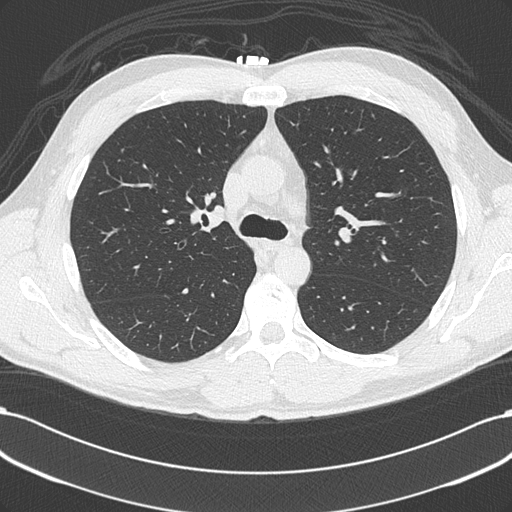
This is axial slice 224 of 348 (slice 1 is the lowest) of a chest CT; the image is 360 mm wide and the slice is 1.00 mm thick. None of the four readers outlined a nodule of 3 mm or more on this slice.
Acquired at 120 kVp and reconstructed with the B45f kernel.